One axial slice (186 of 506, counting up from the lowest) of a chest CT acquired at 120 kVp with the B30f kernel; the image is 358 mm wide and the slice is 0.75 mm thick.
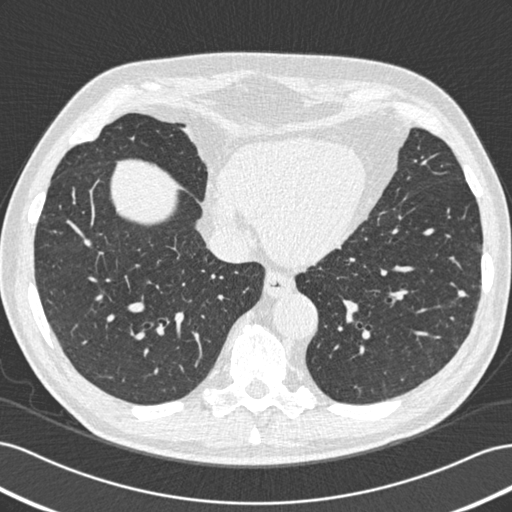
Pulmonary nodule outlined by all four readers; box left=458, top=290, right=467, bottom=297 (the union of the readers' outlines on this slice); median longest diameter on this slice 6.4 mm (readers' outlines 6.0–6.9 mm). Median ratings and the readers' spread, for the whole nodule: texture 5/5 (solid) from all four readers; median margin 4.5/5 (readers ranged 3/5 to 5/5 (circumscribed)); sphericity 3/5 (ovoid) at the median of four readers, spread 3/5 (ovoid) to 5/5 (round); calcification absent, all four readers agreeing; internal structure soft tissue, all four readers agreeing; subtlety 2.5/5 at the median of four readers, spread 2–3; malignancy likelihood 2.5/5 at the median of four readers, spread 1–3. Scale key (1–5): texture non-solid→solid, margin indistinct→circumscribed, sphericity linear→round, subtlety extremely subtle→obvious, malignancy likelihood highly unlikely→highly suspicious of cancer. Box edges are in pixels from the top-left corner of the image.